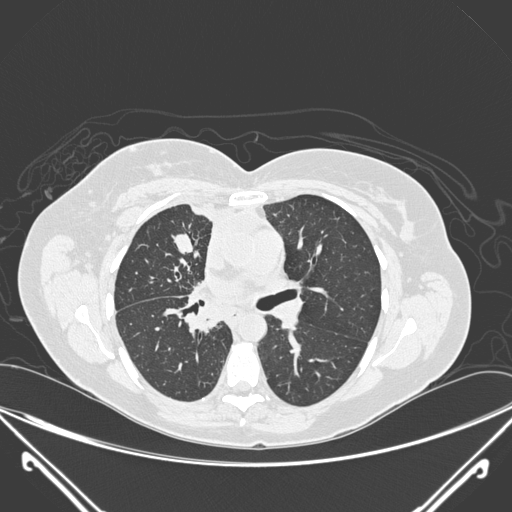
Axial chest CT slice 160 of 275 (counted from the lowest slice); tube voltage 120 kVp, convolution kernel D; slices 1.00 mm thick, image width 400 mm.
Pulmonary nodule at left=172, top=233, right=193, bottom=255 (box = the union of the readers' outlines on this slice), outlined by all four readers; longest diameter on this slice 18.3–20.5 mm across the four outlines. The readers' ratings, as ranges where they differ, for the whole nodule: texture 5/5 (solid), all four readers agreeing; margin from 3/5 to 5/5 (circumscribed) across the four readers; sphericity from 2/5 to 5/5 (round) across the four readers; calcification: absent (three), central calcification (one); internal structure soft tissue, all four readers agreeing; subtlety 5/5 from all four readers; malignancy likelihood from 1/5 to 5/5 across the four readers. Scale key (1–5): texture non-solid→solid, margin indistinct→circumscribed, sphericity linear→round, subtlety extremely subtle→obvious, malignancy likelihood highly unlikely→highly suspicious of cancer. Box edges are in pixels from the top-left corner of the image.